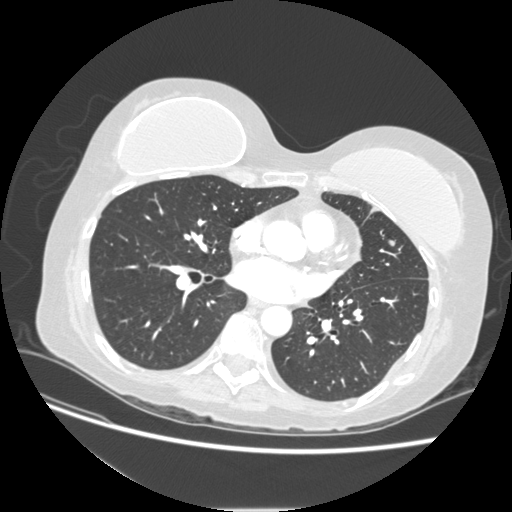
Axial slice 110 of 232 of a chest CT (slice 1 is the lowest), reconstructed with the STANDARD kernel at 120 kVp; 1.25 mm slice thickness and 360 mm image width.
Pulmonary nodule, outlined by three of the four readers. Box on this slice left=388, top=239, right=396, bottom=247, the union of the readers' outlines on this slice; longest diameter on this slice 6.5 mm on average over the three outlines (6.0–7.0 mm). The readers' prevailing ratings and who disagreed, for the whole nodule: texture 5/5 (solid) by two of three readers; the rest gave 4/5 (one); margin 5/5 (circumscribed), all three readers agreeing; most readers (two of three) put sphericity at 3/5 (ovoid), others 4/5 (one); calcification absent from all three readers; internal structure soft tissue from all three readers; subtlety 4/5 by two of three readers; the rest gave 2/5 (one); malignancy likelihood 3/5 from all three readers. Scale key (1–5): texture non-solid→solid, margin indistinct→circumscribed, sphericity linear→round, subtlety extremely subtle→obvious, malignancy likelihood highly unlikely→highly suspicious of cancer. Box edges are in pixels from the top-left corner of the image.